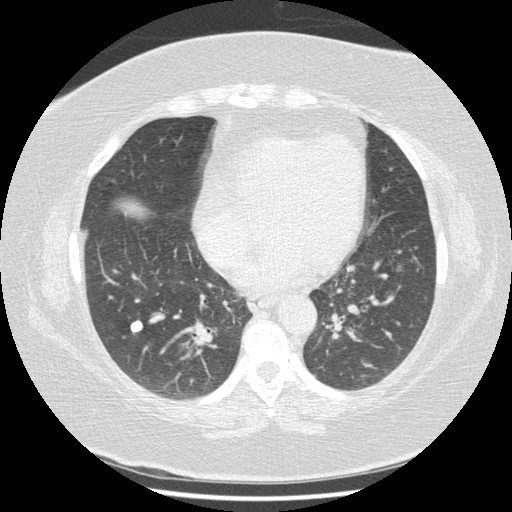
One axial slice (179 of 417, counting up from the lowest) of a chest CT acquired at 120 kVp with the STANDARD kernel; the image is 360 mm wide and the slice is 1.25 mm thick.
Pulmonary nodule, outlined by all four readers. Box on this slice left=130, top=320, right=143, bottom=333, the union of the readers' outlines on this slice; median longest diameter on this slice 9.8 mm (readers' outlines 9.4–10.4 mm). Ratings, median across the readers with their spread, for the whole nodule: texture 5/5 (solid) from all four readers; margin 5/5 (circumscribed), all four readers agreeing; median sphericity 4/5 (readers ranged 3/5 (ovoid) to 4/5); calcification: solid calcification (three), absent (one); internal structure soft tissue from all four readers; subtlety 5/5, all four readers agreeing; malignancy likelihood 1/5 from all four readers. Scale key (1–5): texture non-solid→solid, margin indistinct→circumscribed, sphericity linear→round, subtlety extremely subtle→obvious, malignancy likelihood highly unlikely→highly suspicious of cancer. Box edges are in pixels from the top-left corner of the image.